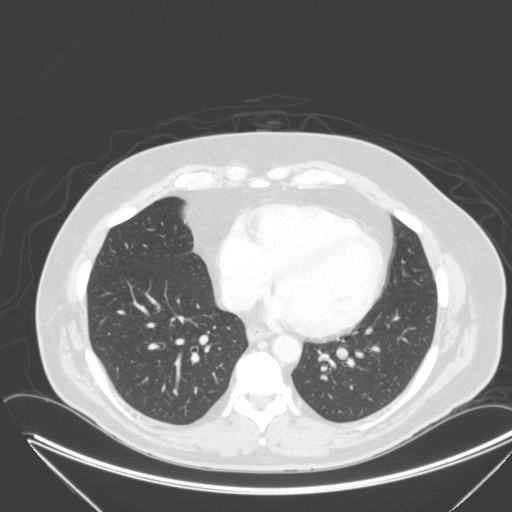
Axial chest CT slice 118 of 315 (counted from the lowest slice); tube voltage 120 kVp, convolution kernel B; slices 2.00 mm thick, image width 425 mm.
Pulmonary nodule, outlined by all four readers. Box on this slice left=335, top=347, right=349, bottom=360, the union of the readers' outlines on this slice; longest diameter on this slice 11.8 mm on average over the four outlines (11.1–12.3 mm). The readers' prevailing ratings and who disagreed, for the whole nodule: texture 5/5 (solid) by three of four readers; the rest gave 4/5 (one); margin 5/5 (circumscribed) by three of four readers; the rest gave 4/5 (one); sphericity 5/5 (round) by three of four readers; the rest gave 4/5 (one); calcification absent, all four readers agreeing; internal structure soft tissue, all four readers agreeing; subtlety 4/5 by two of four readers; the rest gave 3/5 (one), 5/5 (one); most readers (three of four) put malignancy likelihood at 3/5, others 5/5 (one). Scale key (1–5): texture non-solid→solid, margin indistinct→circumscribed, sphericity linear→round, subtlety extremely subtle→obvious, malignancy likelihood highly unlikely→highly suspicious of cancer. Box edges are in pixels from the top-left corner of the image.